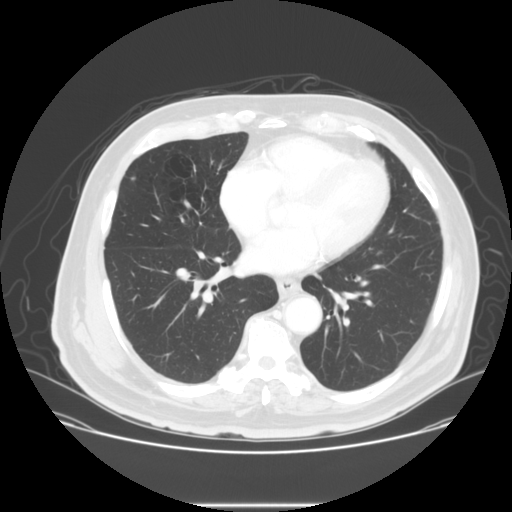
Axial slice 65 of 133 of a chest CT (slice 1 is the lowest), reconstructed with the STANDARD kernel at 140 kVp; 2.50 mm slice thickness and 400 mm image width.
Pulmonary nodule outlined by three of the four readers; box left=129, top=176, right=137, bottom=181 (the union of the readers' outlines on this slice); the three outlines give a longest diameter on this slice between 3.2 and 6.7 mm. The readers' ratings, as ranges where they differ, for the whole nodule: texture 5/5 (solid) from all three readers; margin from 3/5 to 5/5 (circumscribed) across the three readers; sphericity from 3/5 (ovoid) to 5/5 (round) across the three readers; calcification: central calcification (two), absent (one); internal structure soft tissue from all three readers; subtlety rated between 3 and 5 out of 5 by the three readers; malignancy likelihood from 1/5 to 2/5 across the three readers. Scale key (1–5): texture non-solid→solid, margin indistinct→circumscribed, sphericity linear→round, subtlety extremely subtle→obvious, malignancy likelihood highly unlikely→highly suspicious of cancer. Box edges are in pixels from the top-left corner of the image.